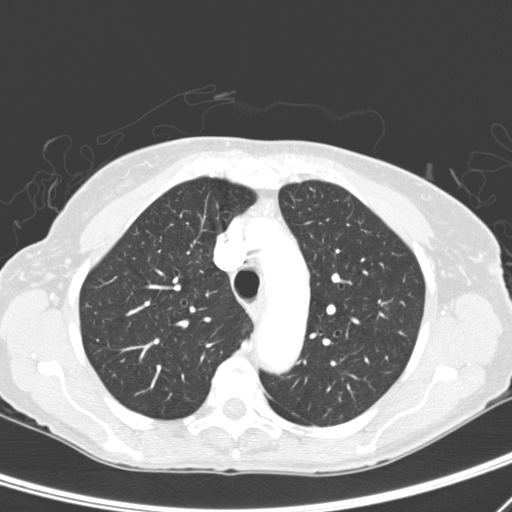
Chest CT, axial plane, 120 kVp, kernel D. Slice 215/276 from the bottom of the scan; thickness 2.00 mm; image width 316 mm.
Pulmonary nodule outlined by three of the four readers, two of them on this slice; box left=385, top=305, right=388, bottom=311 (the union of the readers' outlines on this slice); longest diameter on this slice 2.8–3.3 mm across the two outlines. The readers' ratings, as ranges where they differ, for the whole nodule: texture from 1/5 (non-solid) to 5/5 (solid) across the three readers; margin from 2/5 to 5/5 (circumscribed) across the three readers; sphericity from 3/5 (ovoid) to 4/5 across the three readers; calcification absent from all three readers; internal structure soft tissue from all three readers; subtlety rated between 2 and 4 out of 5 by the three readers; malignancy likelihood 1–3/5 (the readers disagree). Scale key (1–5): texture non-solid→solid, margin indistinct→circumscribed, sphericity linear→round, subtlety extremely subtle→obvious, malignancy likelihood highly unlikely→highly suspicious of cancer. Box edges are in pixels from the top-left corner of the image.